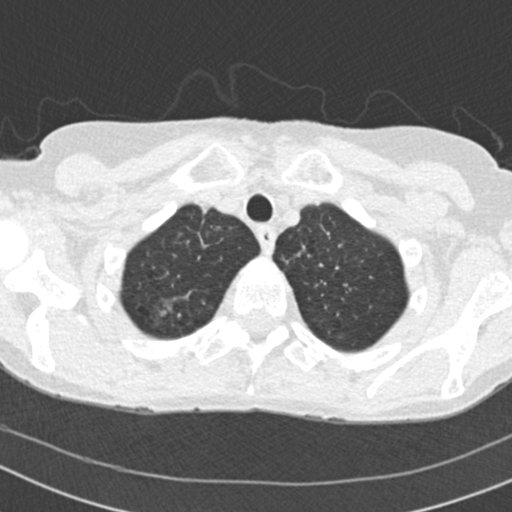
Chest CT, axial plane, 120 kVp, kernel B30f. Slice 174/202 from the bottom of the scan; thickness 2.00 mm; image width 290 mm.
Pulmonary nodule at left=159, top=299, right=171, bottom=318 (box = the union of the readers' outlines on this slice), outlined by all four readers, three of them on this slice; median longest diameter on this slice 5.7 mm (readers' outlines 5.6–9.4 mm). Ratings, median across the readers with their spread, for the whole nodule: median texture 4/5 (readers ranged 3/5 (part-solid) to 5/5 (solid)); margin 1.5/5 at the median of four readers, spread 1/5 (indistinct) to 3/5; sphericity 3.5/5 at the median of four readers, spread 3/5 (ovoid) to 4/5; calcification absent from all four readers; internal structure soft tissue, all four readers agreeing; subtlety 4/5 at the median of four readers, spread 3–4; median malignancy likelihood 3.5/5 (readers ranged 3–5). Scale key (1–5): texture non-solid→solid, margin indistinct→circumscribed, sphericity linear→round, subtlety extremely subtle→obvious, malignancy likelihood highly unlikely→highly suspicious of cancer. Box edges are in pixels from the top-left corner of the image.